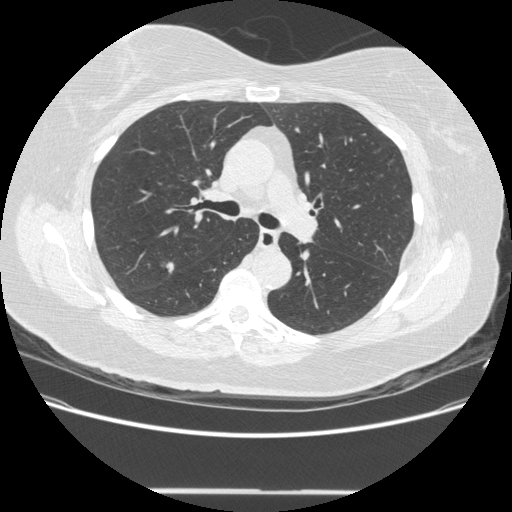
Axial slice 294 of 481 of a chest CT (slice 1 is the lowest), reconstructed with the STANDARD kernel at 120 kVp; 1.25 mm slice thickness and 380 mm image width.
Pulmonary nodule, outlined by three of the four readers. Box on this slice left=160, top=261, right=175, bottom=274, the union of the readers' outlines on this slice; longest diameter on this slice 10.8 mm on average over the three outlines (9.6–11.6 mm). Ratings, by the readers' most common answer with dissent counted, for the whole nodule: texture 4/5, all three readers agreeing; most readers (two of three) put margin at 4/5, others 3/5 (one); most readers (two of three) put sphericity at 3/5 (ovoid), others 4/5 (one); calcification absent, all three readers agreeing; internal structure soft tissue from all three readers; most readers (two of three) put subtlety at 4/5, others 5/5 (one); malignancy likelihood 5/5 by two of three readers; the rest gave 4/5 (one). Scale key (1–5): texture non-solid→solid, margin indistinct→circumscribed, sphericity linear→round, subtlety extremely subtle→obvious, malignancy likelihood highly unlikely→highly suspicious of cancer. Box edges are in pixels from the top-left corner of the image.